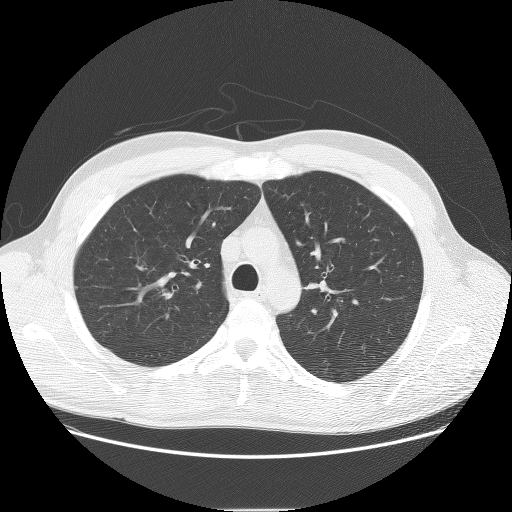
Axial chest CT slice 85 of 121 (counted from the lowest slice); tube voltage 140 kVp, convolution kernel BONE; slices 2.50 mm thick, image width 390 mm.
Pulmonary nodule, outlined by one of the four readers. Box on this slice left=74, top=285, right=78, bottom=291, that reader's outline on this slice; longest diameter on this slice 4.8 mm. That reader's ratings, for the whole nodule: texture 5/5 (solid); margin 5/5 (circumscribed); sphericity 5/5 (round); calcification absent; internal structure soft tissue; subtlety 3/5; malignancy likelihood 1/5. Scale key (1–5): texture non-solid→solid, margin indistinct→circumscribed, sphericity linear→round, subtlety extremely subtle→obvious, malignancy likelihood highly unlikely→highly suspicious of cancer. Box edges are in pixels from the top-left corner of the image.